Chest CT, axial plane, 120 kVp, kernel B45f. Slice 186/383 from the bottom of the scan; thickness 1.00 mm; image width 340 mm.
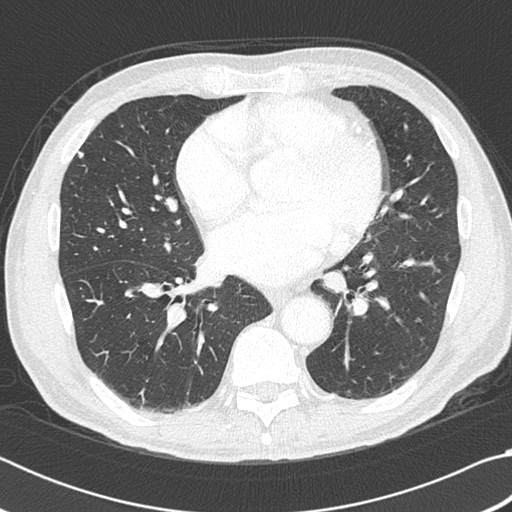
Pulmonary nodule at left=78, top=151, right=84, bottom=158 (box = the union of the readers' outlines on this slice), outlined by three of the four readers; longest diameter on this slice 5.1 mm on average over the three outlines (4.8–5.4 mm). The readers' prevailing ratings and who disagreed, for the whole nodule: texture 5/5 (solid), all three readers agreeing; margin 5/5 (circumscribed) by two of three readers; the rest gave 4/5 (one); most readers (two of three) put sphericity at 4/5, others 3/5 (ovoid) (one); calcification absent from all three readers; internal structure soft tissue from all three readers; most readers (two of three) put subtlety at 4/5, others 2/5 (one); malignancy likelihood split among the readers: 1/5 (one), 2/5 (one), 3/5 (one). Scale key (1–5): texture non-solid→solid, margin indistinct→circumscribed, sphericity linear→round, subtlety extremely subtle→obvious, malignancy likelihood highly unlikely→highly suspicious of cancer. Box edges are in pixels from the top-left corner of the image.